Chest CT, axial plane, 120 kVp, kernel B70f. Slice 198/345 from the bottom of the scan; thickness 2.00 mm; image width 277 mm.
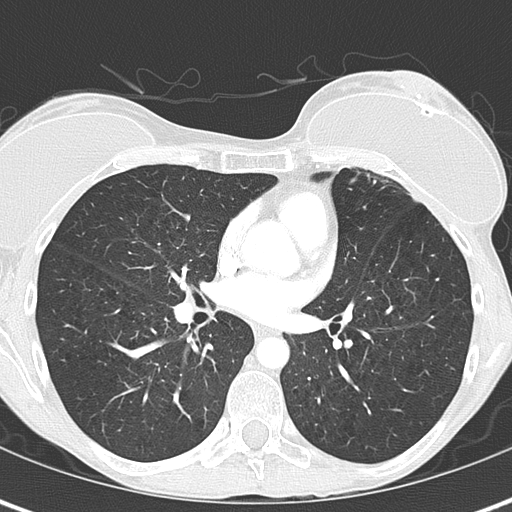
Pulmonary nodule outlined by all four readers; box left=343, top=338, right=353, bottom=349 (the union of the readers' outlines on this slice); longest diameter on this slice 5.8–6.5 mm across the four outlines. Ratings across the readers, for the whole nodule: texture 5/5 (solid), all four readers agreeing; margin 5/5 (circumscribed), all four readers agreeing; sphericity from 4/5 to 5/5 (round) across the four readers; calcification split among the readers: laminated calcification (two), solid calcification (two); internal structure soft tissue from all four readers; subtlety from 2/5 to 5/5 across the four readers; malignancy likelihood 1/5, all four readers agreeing. Scale key (1–5): texture non-solid→solid, margin indistinct→circumscribed, sphericity linear→round, subtlety extremely subtle→obvious, malignancy likelihood highly unlikely→highly suspicious of cancer. Box edges are in pixels from the top-left corner of the image.